One axial slice (95 of 280, counting up from the lowest) of a chest CT acquired at 120 kVp with the D kernel; the image is 341 mm wide and the slice is 1.00 mm thick.
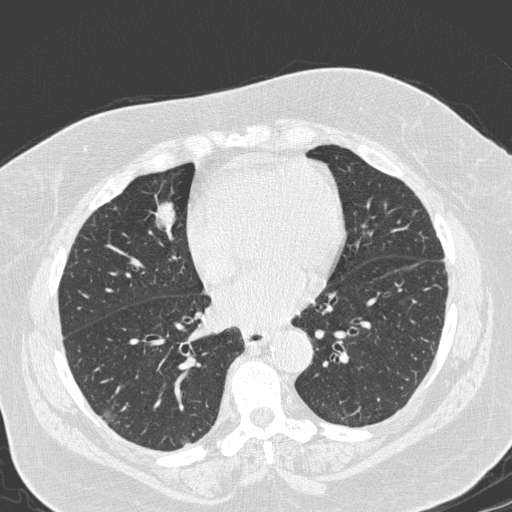
Two pulmonary nodules are outlined on this slice; from the image's left to its right: (1) Pulmonary nodule outlined by two of the four readers; box left=101, top=407, right=117, bottom=422 (the union of the readers' outlines on this slice); median longest diameter on this slice 10.6 mm (readers' outlines 9.1–12.2 mm). Median ratings and the readers' spread, for the whole nodule: texture 1/5 (non-solid), both readers agreeing; margin 2/5 from both readers; sphericity 4/5 at the median of two readers, spread 3/5 (ovoid) to 5/5 (round); calcification absent, both readers agreeing; internal structure soft tissue, both readers agreeing; median subtlety 2.5/5 (readers ranged 1–4); median malignancy likelihood 2.5/5 (readers ranged 2–3). (2) Pulmonary nodule, outlined by all four readers. Box on this slice left=155, top=202, right=176, bottom=230, the union of the readers' outlines on this slice; longest diameter on this slice 19.3 mm on average over the four outlines (18.5–19.8 mm). The readers' prevailing ratings and who disagreed, for the whole nodule: texture 5/5 (solid) from all four readers; margin split among the readers: 4/5 (two), 5/5 (circumscribed) (two); sphericity 5/5 (round) by two of four readers; the rest gave 3/5 (ovoid) (one), 4/5 (one); calcification absent from all four readers; internal structure soft tissue from all four readers; subtlety 5/5, all four readers agreeing; malignancy likelihood 5/5 by two of four readers; the rest gave 2/5 (one), 4/5 (one). Scale key (1–5): texture non-solid→solid, margin indistinct→circumscribed, sphericity linear→round, subtlety extremely subtle→obvious, malignancy likelihood highly unlikely→highly suspicious of cancer. Box edges are in pixels from the top-left corner of the image.